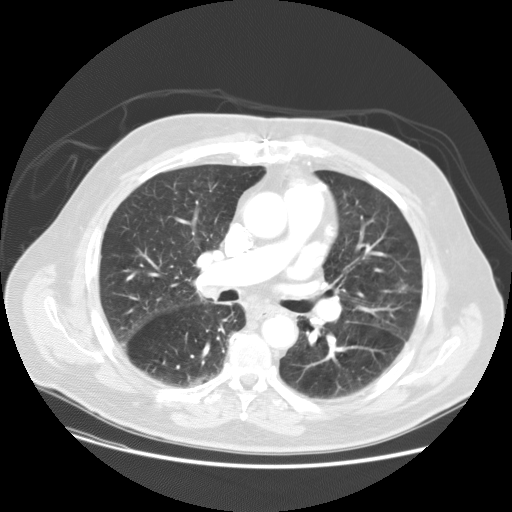
Axial chest CT slice 83 of 133 (counted from the lowest slice); tube voltage 120 kVp, convolution kernel STANDARD; slices 2.50 mm thick, image width 400 mm.
Pulmonary nodule, outlined by all four readers, two of them on this slice. Box on this slice left=400, top=285, right=407, bottom=292, the union of the readers' outlines on this slice; median longest diameter on this slice 4.5 mm (readers' outlines 3.3–5.7 mm). Median ratings and the readers' spread, for the whole nodule: texture 5/5 (solid) from all four readers; margin 4.5/5 at the median of four readers, spread 4/5 to 5/5 (circumscribed); median sphericity 3.5/5 (readers ranged 3/5 (ovoid) to 5/5 (round)); calcification absent from all four readers; internal structure soft tissue from all four readers; subtlety 5/5 at the median of four readers, spread 3–5; malignancy likelihood 4.5/5 at the median of four readers, spread 2–5. Scale key (1–5): texture non-solid→solid, margin indistinct→circumscribed, sphericity linear→round, subtlety extremely subtle→obvious, malignancy likelihood highly unlikely→highly suspicious of cancer. Box edges are in pixels from the top-left corner of the image.